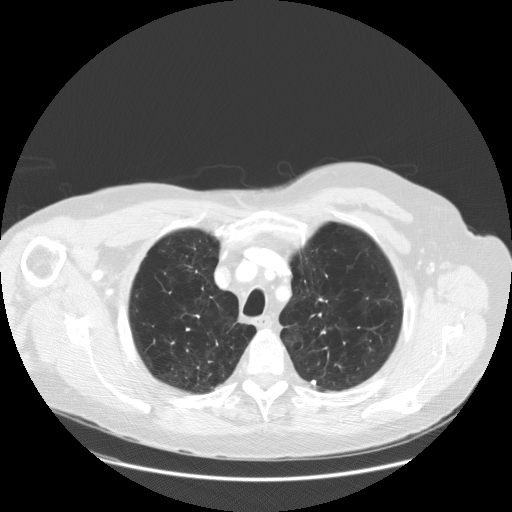
Axial slice 125 of 149 of a chest CT (slice 1 is the lowest), reconstructed with the STANDARD kernel at 120 kVp; 2.50 mm slice thickness and 420 mm image width.
Pulmonary nodule outlined by two of the four readers; box left=311, top=380, right=316, bottom=385 (the union of the readers' outlines on this slice); longest diameter on this slice 4.8 mm on average over the two outlines (4.8 mm). Ratings, by the readers' most common answer with dissent counted, for the whole nodule: texture 5/5 (solid), both readers agreeing; margin 5/5 (circumscribed), both readers agreeing; sphericity 5/5 (round) from both readers; calcification solid calcification, both readers agreeing; internal structure soft tissue, both readers agreeing; subtlety split among the readers: 2/5 (one), 5/5 (one); malignancy likelihood 1/5 from both readers. Scale key (1–5): texture non-solid→solid, margin indistinct→circumscribed, sphericity linear→round, subtlety extremely subtle→obvious, malignancy likelihood highly unlikely→highly suspicious of cancer. Box edges are in pixels from the top-left corner of the image.